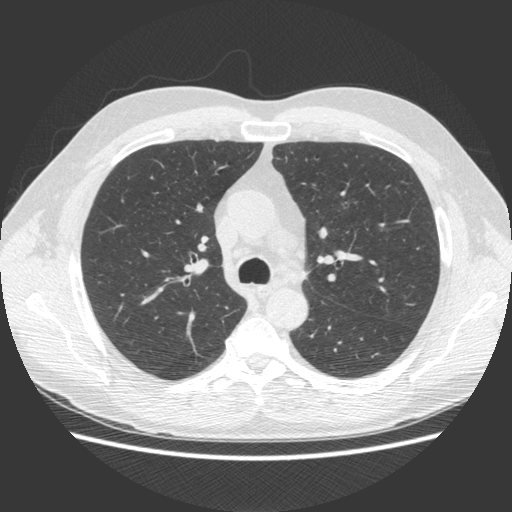
Axial slice 328 of 500 of a chest CT (slice 1 is the lowest), reconstructed with the STANDARD kernel at 120 kVp; 1.25 mm slice thickness and 360 mm image width.
The readers outlined no nodule of 3 mm or more on this slice.